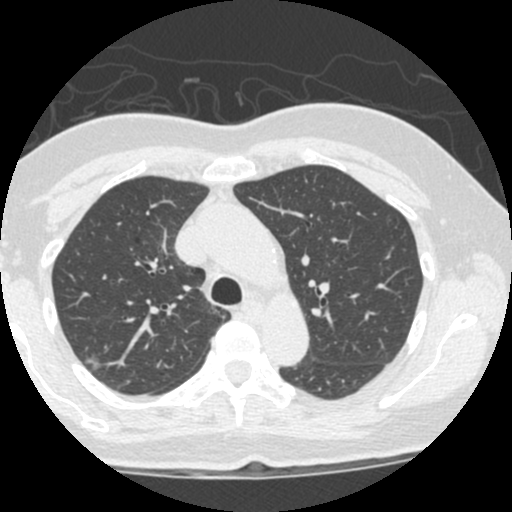
Axial chest CT slice 370 of 490 (counted from the lowest slice); 1.25 mm thick, image width 280 mm. Pulmonary nodule outlined by three of the four readers; box left=84, top=353, right=102, bottom=372 (the union of the readers' outlines on this slice); longest diameter on this slice 5.8–11.6 mm across the three outlines. Ratings across the readers, for the whole nodule: texture from 1/5 (non-solid) to 5/5 (solid) across the three readers; margin from 2/5 to 4/5 across the three readers; sphericity from 3/5 (ovoid) to 5/5 (round) across the three readers; calcification absent from all three readers; internal structure soft tissue, all three readers agreeing; subtlety from 1/5 to 5/5 across the three readers; malignancy likelihood rated between 2 and 5 out of 5 by the three readers. Scale key (1–5): texture non-solid→solid, margin indistinct→circumscribed, sphericity linear→round, subtlety extremely subtle→obvious, malignancy likelihood highly unlikely→highly suspicious of cancer. Box edges are in pixels from the top-left corner of the image.
Tube voltage 120 kVp; convolution kernel STANDARD.